Chest CT, axial plane, 120 kVp, kernel B30f. Slice 398/633 from the bottom of the scan; thickness 0.60 mm; image width 277 mm.
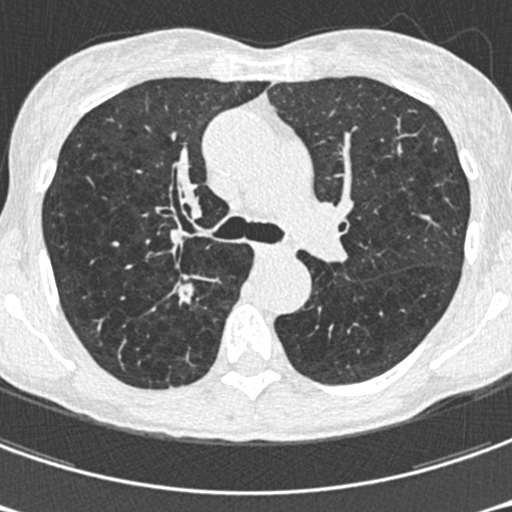
Pulmonary nodule outlined by all four readers; box left=178, top=282, right=194, bottom=304 (the union of the readers' outlines on this slice); longest diameter on this slice 11.9–12.8 mm across the four outlines. The readers' ratings, as ranges where they differ, for the whole nodule: texture 5/5 (solid), all four readers agreeing; margin from 1/5 (indistinct) to 3/5 across the four readers; sphericity from 2/5 to 4/5 across the four readers; calcification absent, all four readers agreeing; internal structure soft tissue from all four readers; subtlety rated between 4 and 5 out of 5 by the four readers; malignancy likelihood 4–5/5 (the readers disagree). Scale key (1–5): texture non-solid→solid, margin indistinct→circumscribed, sphericity linear→round, subtlety extremely subtle→obvious, malignancy likelihood highly unlikely→highly suspicious of cancer. Box edges are in pixels from the top-left corner of the image.